Axial slice 267 of 301 of a chest CT (slice 1 is the lowest), reconstructed with the STANDARD kernel at 120 kVp; 1.25 mm slice thickness and 385 mm image width.
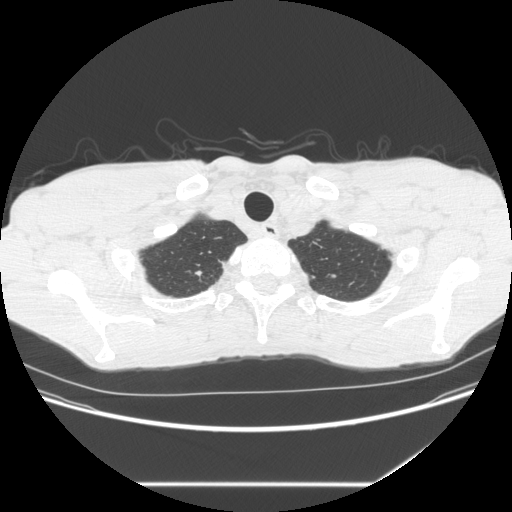
Pulmonary nodule outlined by three of the four readers; box left=195, top=271, right=202, bottom=276 (the union of the readers' outlines on this slice); median longest diameter on this slice 5.5 mm (readers' outlines 5.5–6.1 mm). Median ratings and the readers' spread, for the whole nodule: median texture 5/5 (solid) (readers ranged 4/5 to 5/5 (solid)); median margin 4/5 (readers ranged 3/5 to 4/5); median sphericity 4/5 (readers ranged 2/5 to 4/5); calcification absent from all three readers; internal structure soft tissue, all three readers agreeing; median subtlety 3/5 (readers ranged 3–4); malignancy likelihood 3/5 at the median of three readers, spread 2–3. Scale key (1–5): texture non-solid→solid, margin indistinct→circumscribed, sphericity linear→round, subtlety extremely subtle→obvious, malignancy likelihood highly unlikely→highly suspicious of cancer. Box edges are in pixels from the top-left corner of the image.